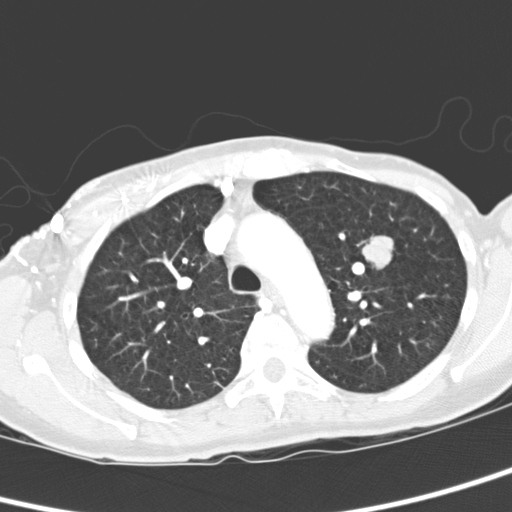
Axial chest CT slice 233 of 321 (counted from the lowest slice); tube voltage 120 kVp, convolution kernel D; slices 2.00 mm thick, image width 285 mm.
Pulmonary nodule at left=360, top=234, right=395, bottom=272 (box = the union of the readers' outlines on this slice), outlined by all four readers; median longest diameter on this slice 20.1 mm (readers' outlines 18.7–21.9 mm). Median ratings and the readers' spread, for the whole nodule: texture 5/5 (solid) from all four readers; margin 5/5 (circumscribed) from all four readers; sphericity 4.5/5 at the median of four readers, spread 4/5 to 5/5 (round); calcification absent from all four readers; internal structure soft tissue, all four readers agreeing; subtlety 5/5, all four readers agreeing; malignancy likelihood 4/5 at the median of four readers, spread 2–5. Scale key (1–5): texture non-solid→solid, margin indistinct→circumscribed, sphericity linear→round, subtlety extremely subtle→obvious, malignancy likelihood highly unlikely→highly suspicious of cancer. Box edges are in pixels from the top-left corner of the image.